One axial slice (169 of 232, counting up from the lowest) of a chest CT acquired at 120 kVp with the STANDARD kernel; the image is 400 mm wide and the slice is 1.25 mm thick.
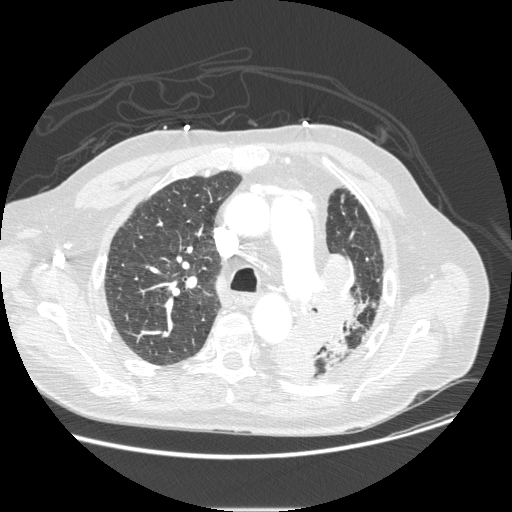
Pulmonary nodule at left=357, top=304, right=367, bottom=315 (box = the one reader's outline on this slice), outlined by all four readers, one of them on this slice; longest diameter on this slice 10.6 mm. The readers' ratings, as ranges where they differ, for the whole nodule: texture 5/5 (solid), all four readers agreeing; margin from 4/5 to 5/5 (circumscribed) across the four readers; sphericity 3/5 (ovoid) from all four readers; calcification absent from all four readers; internal structure soft tissue, all four readers agreeing; subtlety 4–5/5 (the readers disagree); malignancy likelihood from 2/5 to 5/5 across the four readers. Scale key (1–5): texture non-solid→solid, margin indistinct→circumscribed, sphericity linear→round, subtlety extremely subtle→obvious, malignancy likelihood highly unlikely→highly suspicious of cancer. Box edges are in pixels from the top-left corner of the image.